Axial chest CT slice 114 of 535 (counted from the lowest slice); tube voltage 120 kVp, convolution kernel STANDARD; slices 1.25 mm thick, image width 340 mm.
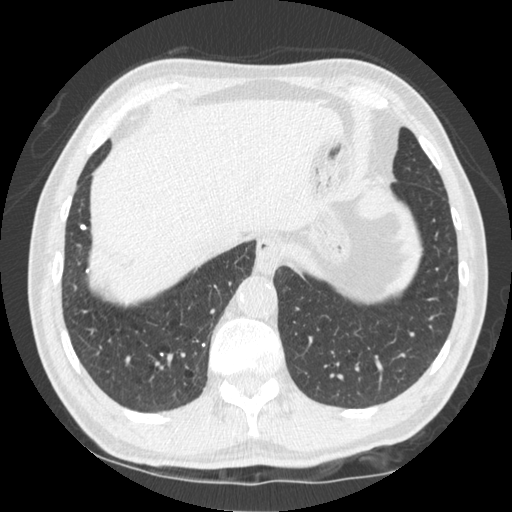
Pulmonary nodule outlined by one of the four readers; box left=80, top=224, right=86, bottom=231 (that reader's outline on this slice); longest diameter on this slice 5.4 mm. Ratings by that reader, for the whole nodule: texture 5/5 (solid); margin 5/5 (circumscribed); sphericity 5/5 (round); calcification solid calcification; internal structure soft tissue; subtlety 5/5; malignancy likelihood 1/5. Scale key (1–5): texture non-solid→solid, margin indistinct→circumscribed, sphericity linear→round, subtlety extremely subtle→obvious, malignancy likelihood highly unlikely→highly suspicious of cancer. Box edges are in pixels from the top-left corner of the image.